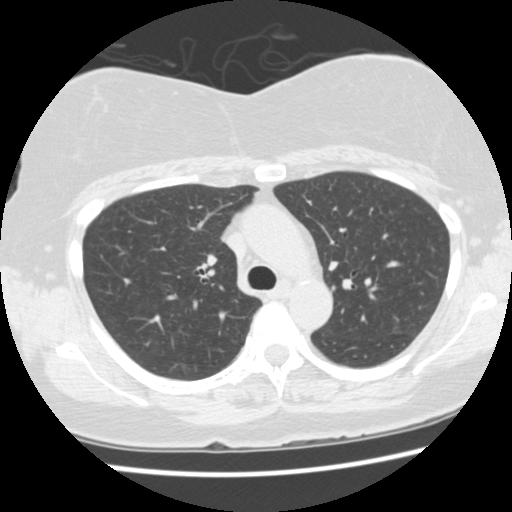
Axial slice 96 of 145 of a chest CT (slice 1 is the lowest), reconstructed with the STANDARD kernel at 120 kVp; 2.50 mm slice thickness and 320 mm image width.
Pulmonary nodule, outlined by one of the four readers. Box on this slice left=391, top=326, right=403, bottom=334, that reader's outline on this slice; longest diameter on this slice 7.6 mm. That reader's ratings, for the whole nodule: texture 1/5 (non-solid); margin 1/5 (indistinct); sphericity 3/5 (ovoid); calcification absent; internal structure soft tissue; subtlety 4/5; malignancy likelihood 2/5. Scale key (1–5): texture non-solid→solid, margin indistinct→circumscribed, sphericity linear→round, subtlety extremely subtle→obvious, malignancy likelihood highly unlikely→highly suspicious of cancer. Box edges are in pixels from the top-left corner of the image.